One axial slice (170 of 298, counting up from the lowest) of a chest CT acquired at 120 kVp with the BONE kernel; the image is 368 mm wide and the slice is 1.25 mm thick.
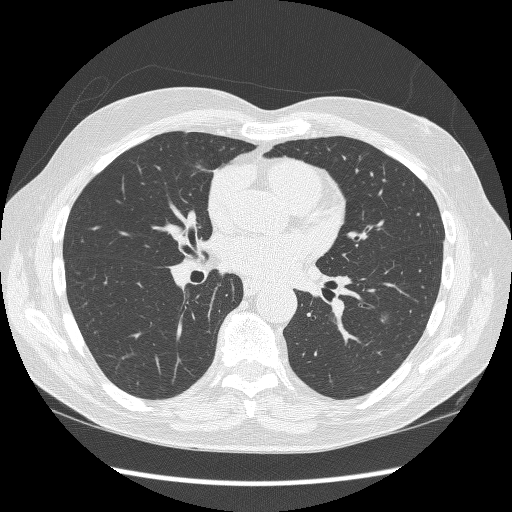
Pulmonary nodule at left=380, top=310, right=389, bottom=323 (box = the union of the readers' outlines on this slice), outlined by two of the four readers; longest diameter on this slice 9.1–9.6 mm across the two outlines. The readers' ratings, as ranges where they differ, for the whole nodule: texture 1/5 (non-solid) from both readers; margin from 1/5 (indistinct) to 4/5 across the two readers; sphericity 3/5 (ovoid) from both readers; calcification absent from both readers; internal structure soft tissue, both readers agreeing; subtlety 3/5 from both readers; malignancy likelihood 3/5, both readers agreeing. Scale key (1–5): texture non-solid→solid, margin indistinct→circumscribed, sphericity linear→round, subtlety extremely subtle→obvious, malignancy likelihood highly unlikely→highly suspicious of cancer. Box edges are in pixels from the top-left corner of the image.